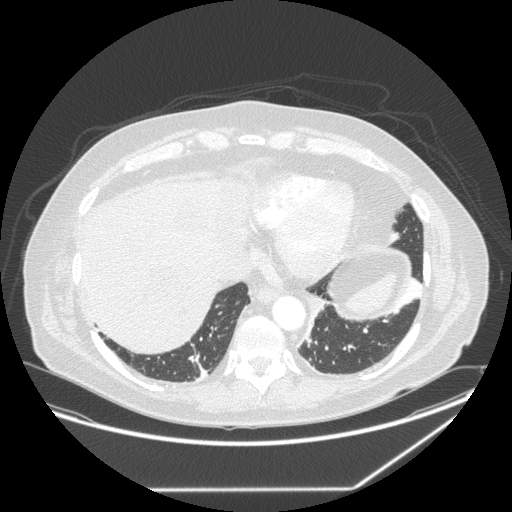
Axial chest CT slice 88 of 258 (counted from the lowest slice); tube voltage 120 kVp, convolution kernel STANDARD; slices 1.25 mm thick, image width 440 mm.
Pulmonary nodule outlined by three of the four readers; box left=234, top=300, right=240, bottom=305 (the union of the readers' outlines on this slice); the three outlines give a longest diameter on this slice between 1.9 and 6.1 mm. The readers' ratings, as ranges where they differ, for the whole nodule: texture 5/5 (solid), all three readers agreeing; margin from 4/5 to 5/5 (circumscribed) across the three readers; sphericity from 4/5 to 5/5 (round) across the three readers; calcification absent from all three readers; internal structure soft tissue, all three readers agreeing; subtlety from 3/5 to 5/5 across the three readers; malignancy likelihood rated between 2 and 3 out of 5 by the three readers. Scale key (1–5): texture non-solid→solid, margin indistinct→circumscribed, sphericity linear→round, subtlety extremely subtle→obvious, malignancy likelihood highly unlikely→highly suspicious of cancer. Box edges are in pixels from the top-left corner of the image.